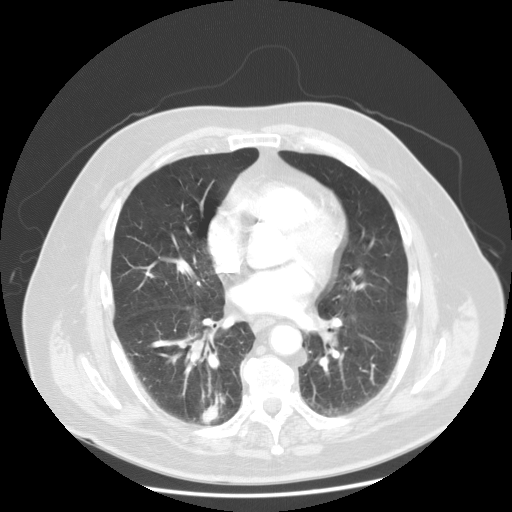
Slice 65/133 of a chest CT, counting up from the lowest; image width 420 mm, slice thickness 2.50 mm. None of the four readers outlined a nodule of 3 mm or more on this slice.
Acquired at 120 kVp and reconstructed with the STANDARD kernel.